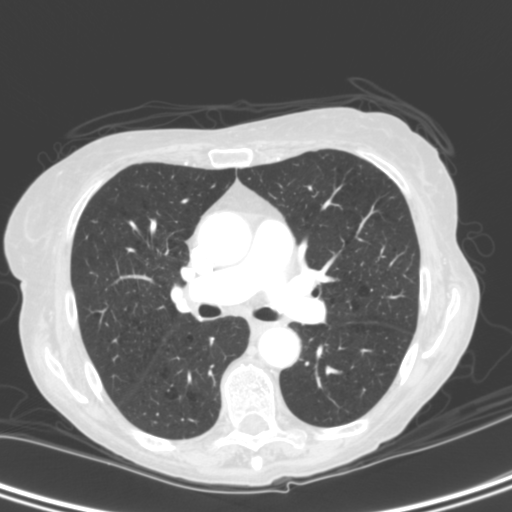
Chest CT, axial plane, 120 kVp, kernel B. Slice 171/290 from the bottom of the scan; thickness 2.00 mm; image width 330 mm.
None of the four readers outlined a nodule of 3 mm or more on this slice.